Axial chest CT slice 53 of 143 (counted from the lowest slice); tube voltage 120 kVp, convolution kernel LUNG; slices 2.50 mm thick, image width 400 mm.
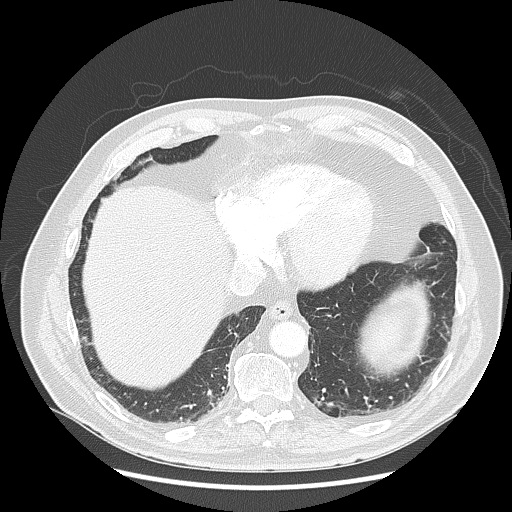
Pulmonary nodule outlined by three of the four readers; box left=327, top=401, right=335, bottom=411 (the union of the readers' outlines on this slice); longest diameter on this slice 5.6 mm on average over the three outlines (2.8–8.7 mm). Ratings, by the readers' most common answer with dissent counted, for the whole nodule: texture 5/5 (solid), all three readers agreeing; margin 4/5 by two of three readers; the rest gave 5/5 (circumscribed) (one); sphericity split among the readers: 2/5 (one), 3/5 (ovoid) (one), 5/5 (round) (one); calcification absent by two of three readers, solid calcification (one); internal structure soft tissue, all three readers agreeing; subtlety 3/5 by two of three readers; the rest gave 5/5 (one); most readers (two of three) put malignancy likelihood at 3/5, others 1/5 (one). Scale key (1–5): texture non-solid→solid, margin indistinct→circumscribed, sphericity linear→round, subtlety extremely subtle→obvious, malignancy likelihood highly unlikely→highly suspicious of cancer. Box edges are in pixels from the top-left corner of the image.